Axial slice 276 of 400 of a chest CT (slice 1 is the lowest), reconstructed with the C kernel at 120 kVp; 1.50 mm slice thickness and 270 mm image width.
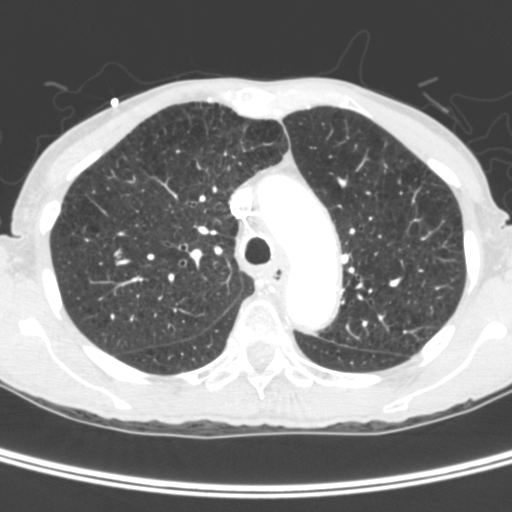
Pulmonary nodule, outlined by one of the four readers. Box on this slice left=113, top=249, right=120, bottom=257, that reader's outline on this slice; longest diameter on this slice 5.2 mm. That reader's ratings, for the whole nodule: texture 5/5 (solid); margin 4/5; sphericity 4/5; calcification absent; internal structure soft tissue; subtlety 4/5; malignancy likelihood 3/5. Scale key (1–5): texture non-solid→solid, margin indistinct→circumscribed, sphericity linear→round, subtlety extremely subtle→obvious, malignancy likelihood highly unlikely→highly suspicious of cancer. Box edges are in pixels from the top-left corner of the image.